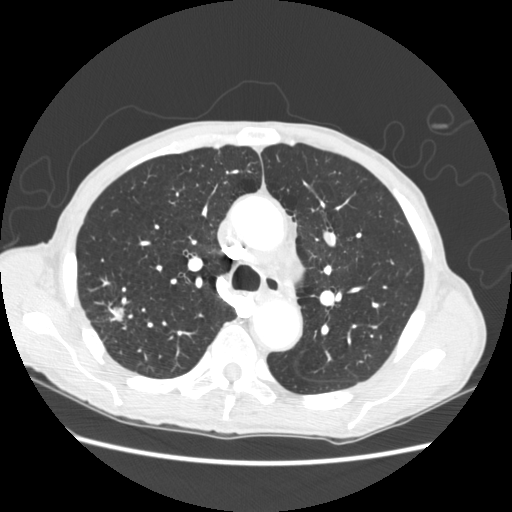
Chest CT, axial plane, 120 kVp, kernel STANDARD. Slice 163/248 from the bottom of the scan; thickness 1.25 mm; image width 360 mm.
Pulmonary nodule at left=111, top=307, right=125, bottom=323 (box = the union of the readers' outlines on this slice), outlined by all four readers; median longest diameter on this slice 11.5 mm (readers' outlines 10.1–13.1 mm). Ratings, median across the readers with their spread, for the whole nodule: texture 5/5 (solid), all four readers agreeing; median margin 4.5/5 (readers ranged 2/5 to 5/5 (circumscribed)); median sphericity 3/5 (ovoid) (readers ranged 3/5 (ovoid) to 4/5); calcification absent, all four readers agreeing; internal structure soft tissue, all four readers agreeing; subtlety 5/5 from all four readers; malignancy likelihood 5/5 at the median of four readers, spread 3–5. Scale key (1–5): texture non-solid→solid, margin indistinct→circumscribed, sphericity linear→round, subtlety extremely subtle→obvious, malignancy likelihood highly unlikely→highly suspicious of cancer. Box edges are in pixels from the top-left corner of the image.